Axial slice 310 of 493 of a chest CT (slice 1 is the lowest), reconstructed with the B30f kernel at 120 kVp; 0.75 mm slice thickness and 390 mm image width.
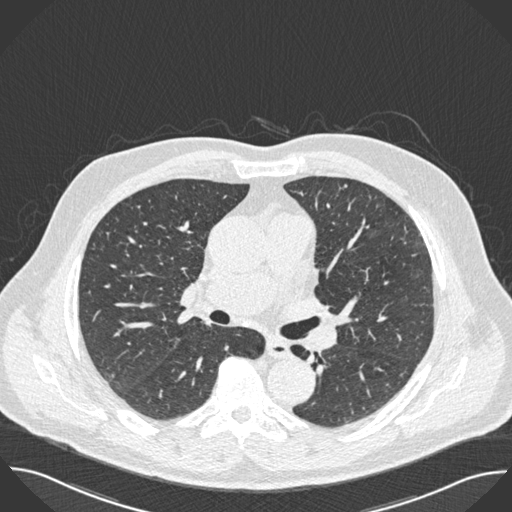
Pulmonary nodule, outlined by one of the four readers. Box on this slice left=344, top=184, right=347, bottom=188, that reader's outline on this slice; longest diameter on this slice 3.8 mm. That reader's ratings, for the whole nodule: texture 5/5 (solid); margin 5/5 (circumscribed); sphericity 5/5 (round); calcification absent; internal structure soft tissue; subtlety 5/5; malignancy likelihood 2/5. Scale key (1–5): texture non-solid→solid, margin indistinct→circumscribed, sphericity linear→round, subtlety extremely subtle→obvious, malignancy likelihood highly unlikely→highly suspicious of cancer. Box edges are in pixels from the top-left corner of the image.